Chest CT, axial plane, 120 kVp, kernel B31f. Slice 75/117 from the bottom of the scan; thickness 3.00 mm; image width 399 mm.
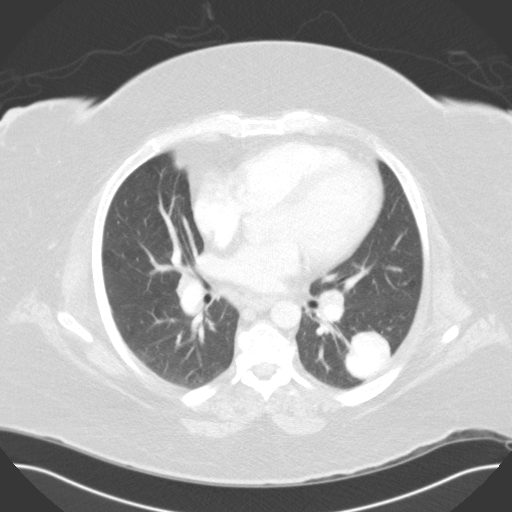
Pulmonary nodule outlined by two of the four readers; box left=344, top=331, right=391, bottom=380 (the union of the readers' outlines on this slice); longest diameter on this slice 38.9 mm on average over the two outlines (38.8–39.0 mm). The readers' prevailing ratings and who disagreed, for the whole nodule: texture 5/5 (solid), both readers agreeing; margin 5/5 (circumscribed), both readers agreeing; sphericity 5/5 (round), both readers agreeing; calcification split among the readers: laminated calcification (one), absent (one); internal structure soft tissue from both readers; subtlety 5/5, both readers agreeing; malignancy likelihood split among the readers: 2/5 (one), 3/5 (one). Scale key (1–5): texture non-solid→solid, margin indistinct→circumscribed, sphericity linear→round, subtlety extremely subtle→obvious, malignancy likelihood highly unlikely→highly suspicious of cancer. Box edges are in pixels from the top-left corner of the image.